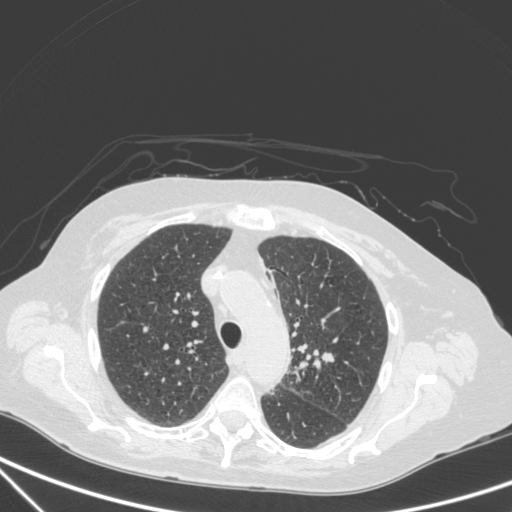
Chest CT, axial plane, 120 kVp, kernel C. Slice 241/350 from the bottom of the scan; thickness 1.50 mm; image width 371 mm.
Pulmonary nodule at left=322, top=351, right=336, bottom=362 (box = the union of the readers' outlines on this slice), outlined by all four readers; the four outlines give a longest diameter on this slice between 8.5 and 11.1 mm. Ratings across the readers, for the whole nodule: texture 5/5 (solid), all four readers agreeing; margin 4/5 from all four readers; sphericity from 3/5 (ovoid) to 4/5 across the four readers; calcification absent from all four readers; internal structure soft tissue from all four readers; subtlety 4–5/5 (the readers disagree); malignancy likelihood rated between 2 and 5 out of 5 by the four readers. Scale key (1–5): texture non-solid→solid, margin indistinct→circumscribed, sphericity linear→round, subtlety extremely subtle→obvious, malignancy likelihood highly unlikely→highly suspicious of cancer. Box edges are in pixels from the top-left corner of the image.